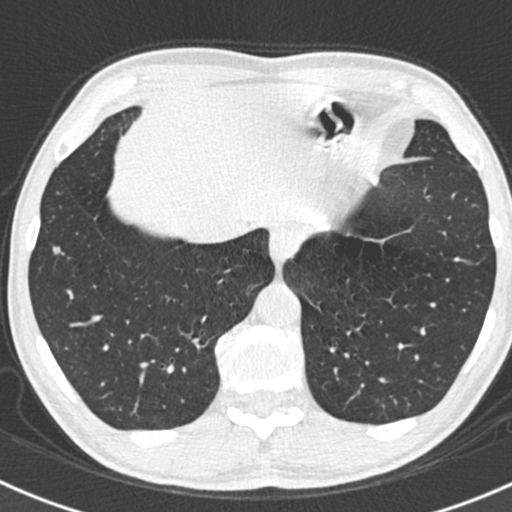
One axial slice (181 of 538, counting up from the lowest) of a chest CT acquired at 120 kVp with the B30f kernel; the image is 310 mm wide and the slice is 0.75 mm thick.
Pulmonary nodule at left=53, top=246, right=65, bottom=255 (box = the union of the readers' outlines on this slice), outlined by two of the four readers; longest diameter on this slice 5.7–9.1 mm across the two outlines. The readers' ratings, as ranges where they differ, for the whole nodule: texture 5/5 (solid) from both readers; margin from 4/5 to 5/5 (circumscribed) across the two readers; sphericity from 2/5 to 3/5 (ovoid) across the two readers; calcification absent, both readers agreeing; internal structure soft tissue, both readers agreeing; subtlety rated between 3 and 4 out of 5 by the two readers; malignancy likelihood 2/5 from both readers. Scale key (1–5): texture non-solid→solid, margin indistinct→circumscribed, sphericity linear→round, subtlety extremely subtle→obvious, malignancy likelihood highly unlikely→highly suspicious of cancer. Box edges are in pixels from the top-left corner of the image.